Chest CT, axial plane, 120 kVp, kernel BONE. Slice 244/268 from the bottom of the scan; thickness 1.25 mm; image width 380 mm.
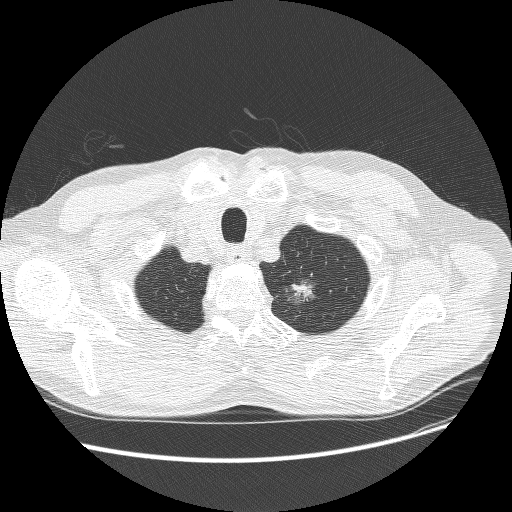
Pulmonary nodule outlined by three of the four readers; box left=281, top=278, right=319, bottom=308 (the union of the readers' outlines on this slice); longest diameter on this slice 27.4 mm on average over the three outlines (27.0–28.2 mm). The readers' prevailing ratings and who disagreed, for the whole nodule: texture 3/5 (part-solid) from all three readers; margin 1/5 (indistinct), all three readers agreeing; sphericity 3/5 (ovoid) by two of three readers; the rest gave 4/5 (one); calcification absent from all three readers; internal structure soft tissue from all three readers; subtlety 5/5 by two of three readers; the rest gave 4/5 (one); most readers (two of three) put malignancy likelihood at 4/5, others 5/5 (one). Scale key (1–5): texture non-solid→solid, margin indistinct→circumscribed, sphericity linear→round, subtlety extremely subtle→obvious, malignancy likelihood highly unlikely→highly suspicious of cancer. Box edges are in pixels from the top-left corner of the image.